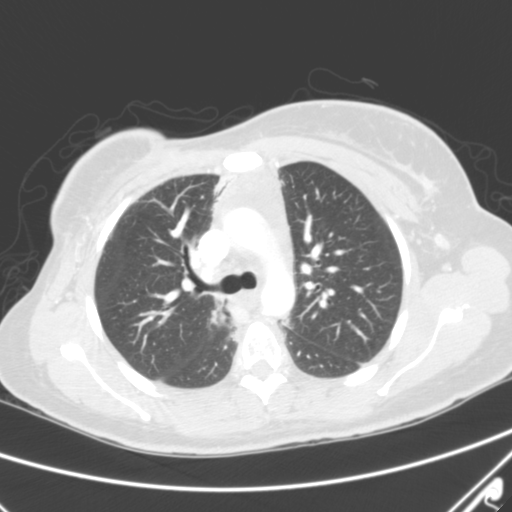
Chest CT, axial plane, 120 kVp, kernel B. Slice 179/263 from the bottom of the scan; thickness 2.00 mm; image width 340 mm.
No nodule 3 mm or larger was outlined here by any reader.